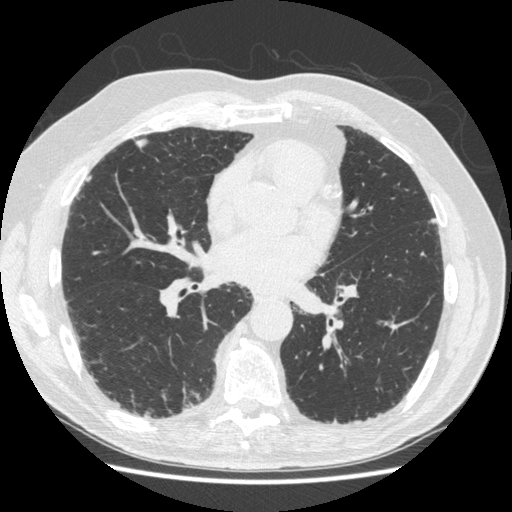
Axial slice 235 of 497 of a chest CT (slice 1 is the lowest), reconstructed with the STANDARD kernel at 120 kVp; 1.25 mm slice thickness and 360 mm image width.
Pulmonary nodule at left=132, top=135, right=150, bottom=152 (box = the union of the readers' outlines on this slice), outlined by all four readers; median longest diameter on this slice 9.4 mm (readers' outlines 7.9–13.5 mm). Ratings, median across the readers with their spread, for the whole nodule: texture 5/5 (solid) at the median of four readers, spread 1/5 (non-solid) to 5/5 (solid); margin 3/5 at the median of four readers, spread 2/5 to 4/5; median sphericity 3.5/5 (readers ranged 3/5 (ovoid) to 5/5 (round)); calcification absent from all four readers; internal structure soft tissue from all four readers; subtlety 4/5 at the median of four readers, spread 1–5; malignancy likelihood 3/5 at the median of four readers, spread 2–4. Scale key (1–5): texture non-solid→solid, margin indistinct→circumscribed, sphericity linear→round, subtlety extremely subtle→obvious, malignancy likelihood highly unlikely→highly suspicious of cancer. Box edges are in pixels from the top-left corner of the image.